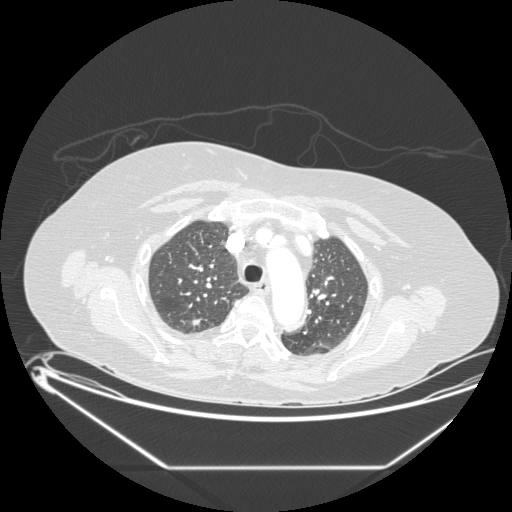
Axial slice 155 of 197 of a chest CT (slice 1 is the lowest), reconstructed with the STANDARD kernel at 120 kVp; 1.25 mm slice thickness and 440 mm image width.
Pulmonary nodule, outlined by all four readers. Box on this slice left=188, top=316, right=203, bottom=329, the union of the readers' outlines on this slice; median longest diameter on this slice 8.7 mm (readers' outlines 7.4–13.9 mm). Median ratings and the readers' spread, for the whole nodule: median texture 5/5 (solid) (readers ranged 4/5 to 5/5 (solid)); median margin 3.5/5 (readers ranged 3/5 to 5/5 (circumscribed)); median sphericity 3.5/5 (readers ranged 3/5 (ovoid) to 5/5 (round)); calcification absent, all four readers agreeing; internal structure soft tissue, all four readers agreeing; median subtlety 4.5/5 (readers ranged 3–5); median malignancy likelihood 3/5 (readers ranged 2–4). Scale key (1–5): texture non-solid→solid, margin indistinct→circumscribed, sphericity linear→round, subtlety extremely subtle→obvious, malignancy likelihood highly unlikely→highly suspicious of cancer. Box edges are in pixels from the top-left corner of the image.